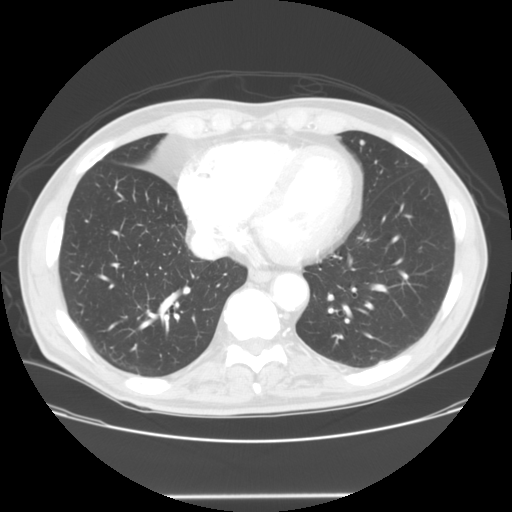
Slice 46/128 of a chest CT, counting up from the lowest; image width 380 mm, slice thickness 2.50 mm. Pulmonary nodule outlined by one of the four readers; box left=359, top=140, right=365, bottom=145 (that reader's outline on this slice); longest diameter on this slice 4.8 mm. That reader's ratings, for the whole nodule: texture 5/5 (solid); margin 5/5 (circumscribed); sphericity 5/5 (round); calcification absent; internal structure soft tissue; subtlety 3/5; malignancy likelihood 2/5. Scale key (1–5): texture non-solid→solid, margin indistinct→circumscribed, sphericity linear→round, subtlety extremely subtle→obvious, malignancy likelihood highly unlikely→highly suspicious of cancer. Box edges are in pixels from the top-left corner of the image.
Tube voltage 120 kVp; convolution kernel STANDARD.